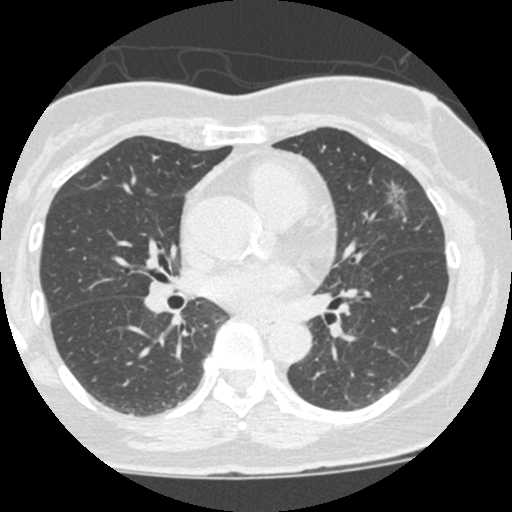
One axial slice (274 of 490, counting up from the lowest) of a chest CT acquired at 120 kVp with the STANDARD kernel; the image is 280 mm wide and the slice is 1.25 mm thick.
Pulmonary nodule, outlined by two of the four readers. Box on this slice left=382, top=177, right=410, bottom=221, the union of the readers' outlines on this slice; longest diameter on this slice 24.9 mm on average over the two outlines (23.1–26.7 mm). Ratings, by the readers' most common answer with dissent counted, for the whole nodule: texture 1/5 (non-solid) from both readers; margin split among the readers: 1/5 (indistinct) (one), 2/5 (one); sphericity split among the readers: 2/5 (one), 5/5 (round) (one); calcification absent, both readers agreeing; internal structure soft tissue, both readers agreeing; subtlety split among the readers: 1/5 (one), 5/5 (one); malignancy likelihood split among the readers: 2/5 (one), 3/5 (one). Scale key (1–5): texture non-solid→solid, margin indistinct→circumscribed, sphericity linear→round, subtlety extremely subtle→obvious, malignancy likelihood highly unlikely→highly suspicious of cancer. Box edges are in pixels from the top-left corner of the image.